Axial slice 84 of 132 of a chest CT (slice 1 is the lowest), reconstructed with the BONE kernel at 140 kVp; 2.50 mm slice thickness and 360 mm image width.
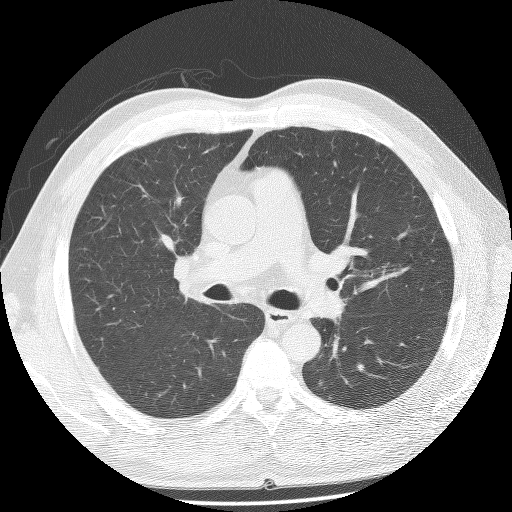
Pulmonary nodule outlined by one of the four readers; box left=318, top=381, right=324, bottom=387 (that reader's outline on this slice); longest diameter on this slice 5.5 mm. Ratings by that reader, for the whole nodule: texture 3/5 (part-solid); margin 2/5; sphericity 2/5; calcification absent; internal structure soft tissue; subtlety 4/5; malignancy likelihood 3/5. Scale key (1–5): texture non-solid→solid, margin indistinct→circumscribed, sphericity linear→round, subtlety extremely subtle→obvious, malignancy likelihood highly unlikely→highly suspicious of cancer. Box edges are in pixels from the top-left corner of the image.